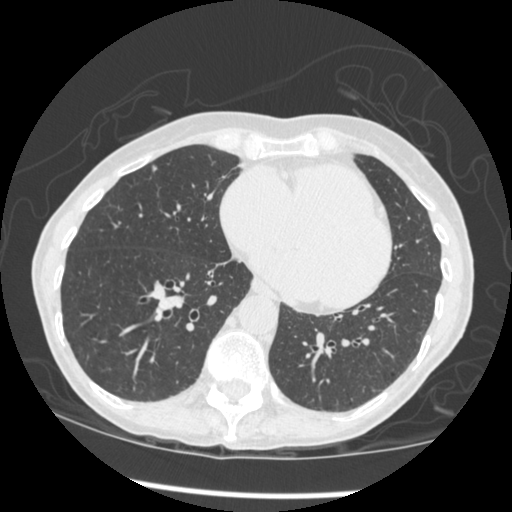
Slice 168/461 of a chest CT, counting up from the lowest; image width 330 mm, slice thickness 1.25 mm. Pulmonary nodule outlined by all four readers; box left=152, top=164, right=159, bottom=173 (the union of the readers' outlines on this slice); median longest diameter on this slice 4.8 mm (readers' outlines 4.3–6.1 mm). Median ratings and the readers' spread, for the whole nodule: texture 5/5 (solid), all four readers agreeing; margin 5/5 (circumscribed) from all four readers; median sphericity 5/5 (round) (readers ranged 4/5 to 5/5 (round)); calcification absent, all four readers agreeing; internal structure soft tissue from all four readers; subtlety 4/5 at the median of four readers, spread 3–4; malignancy likelihood 2/5 at the median of four readers, spread 1–3. Scale key (1–5): texture non-solid→solid, margin indistinct→circumscribed, sphericity linear→round, subtlety extremely subtle→obvious, malignancy likelihood highly unlikely→highly suspicious of cancer. Box edges are in pixels from the top-left corner of the image.
Acquired at 120 kVp and reconstructed with the STANDARD kernel.